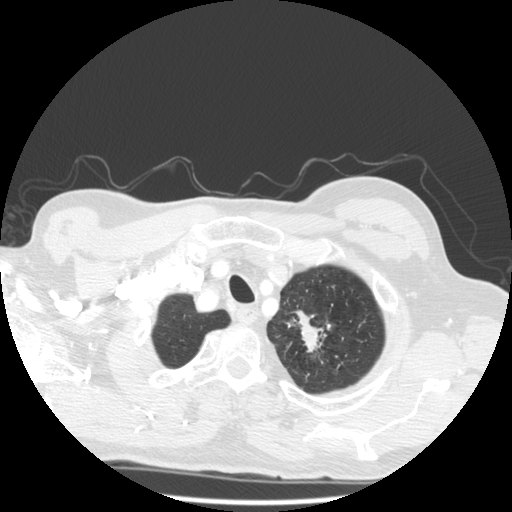
This is axial slice 457 of 501 (slice 1 is the lowest) of a chest CT; the image is 360 mm wide and the slice is 1.25 mm thick. Pulmonary nodule, outlined by three of the four readers. Box on this slice left=295, top=310, right=327, bottom=353, the union of the readers' outlines on this slice; median longest diameter on this slice 29.8 mm (readers' outlines 29.6–32.1 mm). Ratings, median across the readers with their spread, for the whole nodule: median texture 5/5 (solid) (readers ranged 4/5 to 5/5 (solid)); median margin 3/5 (readers ranged 1/5 (indistinct) to 5/5 (circumscribed)); median sphericity 3/5 (ovoid) (readers ranged 2/5 to 5/5 (round)); calcification absent from all three readers; internal structure soft tissue from all three readers; subtlety 5/5, all three readers agreeing; malignancy likelihood 5/5 at the median of three readers, spread 4–5. Scale key (1–5): texture non-solid→solid, margin indistinct→circumscribed, sphericity linear→round, subtlety extremely subtle→obvious, malignancy likelihood highly unlikely→highly suspicious of cancer. Box edges are in pixels from the top-left corner of the image.
Tube voltage 140 kVp; convolution kernel STANDARD.